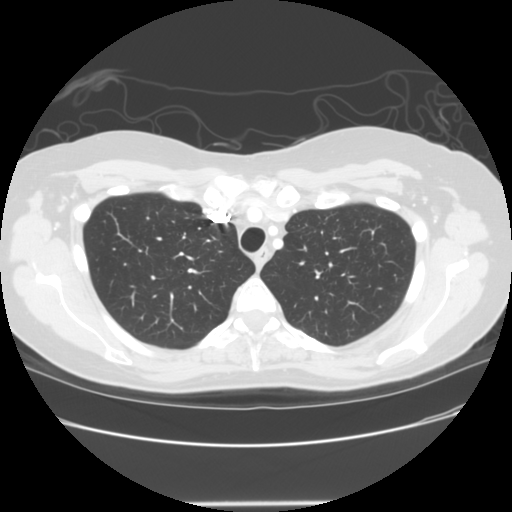
One axial slice (110 of 140, counting up from the lowest) of a chest CT acquired at 120 kVp with the STANDARD kernel; the image is 360 mm wide and the slice is 2.50 mm thick.
No nodule of 3 mm or larger was outlined by any of the four readers on this slice.